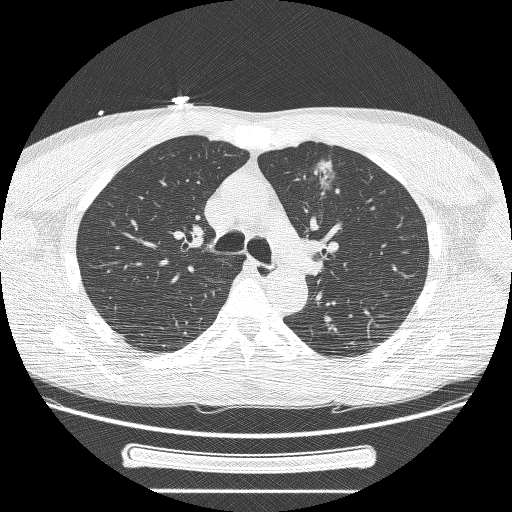
Chest CT, axial plane, 120 kVp, kernel BONE. Slice 162/244 from the bottom of the scan; thickness 1.25 mm; image width 373 mm.
Pulmonary nodule, outlined by three of the four readers, two of them on this slice. Box on this slice left=311, top=156, right=338, bottom=194, the union of the readers' outlines on this slice; longest diameter on this slice 25.7 mm on average over the two outlines (23.2–28.3 mm). The readers' prevailing ratings and who disagreed, for the whole nodule: texture 5/5 (solid) by two of three readers; the rest gave 3/5 (part-solid) (one); margin split among the readers: 1/5 (indistinct) (one), 2/5 (one), 3/5 (one); sphericity split among the readers: 2/5 (one), 3/5 (ovoid) (one), 4/5 (one); calcification absent from all three readers; internal structure soft tissue, all three readers agreeing; subtlety 5/5 from all three readers; most readers (two of three) put malignancy likelihood at 5/5, others 3/5 (one). Scale key (1–5): texture non-solid→solid, margin indistinct→circumscribed, sphericity linear→round, subtlety extremely subtle→obvious, malignancy likelihood highly unlikely→highly suspicious of cancer. Box edges are in pixels from the top-left corner of the image.